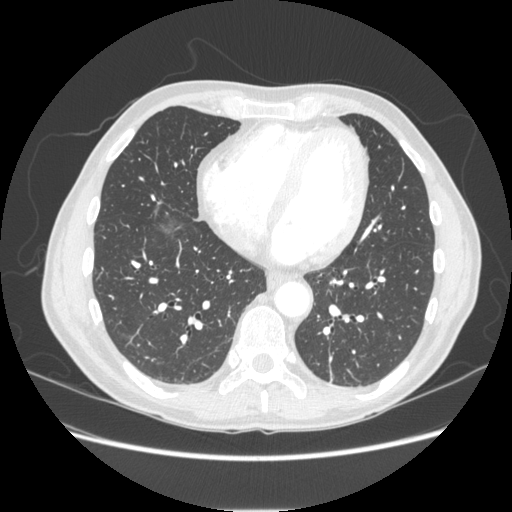
Slice 87/253 of a chest CT, counting up from the lowest; image width 380 mm, slice thickness 1.25 mm. Pulmonary nodule, outlined by one of the four readers. Box on this slice left=342, top=314, right=349, bottom=319, that reader's outline on this slice; longest diameter on this slice 5.8 mm. Ratings by that reader, for the whole nodule: texture 5/5 (solid); margin 5/5 (circumscribed); sphericity 4/5; calcification absent; internal structure soft tissue; subtlety 1/5; malignancy likelihood 2/5. Scale key (1–5): texture non-solid→solid, margin indistinct→circumscribed, sphericity linear→round, subtlety extremely subtle→obvious, malignancy likelihood highly unlikely→highly suspicious of cancer. Box edges are in pixels from the top-left corner of the image.
Scan settings: 120 kVp, STANDARD reconstruction kernel.